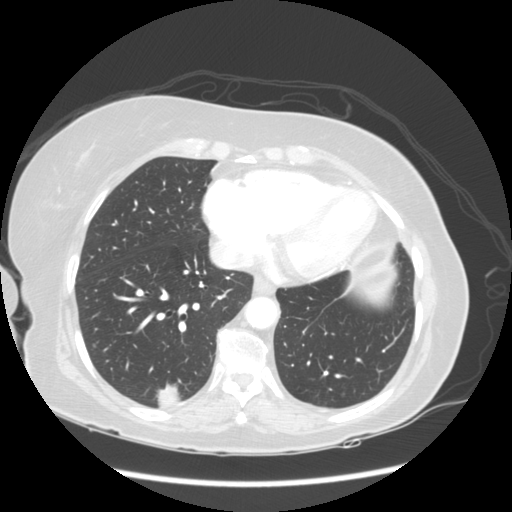
Axial slice 68 of 141 of a chest CT (slice 1 is the lowest), reconstructed with the STANDARD kernel at 120 kVp; 2.50 mm slice thickness and 360 mm image width.
Pulmonary nodule, outlined by all four readers. Box on this slice left=155, top=381, right=182, bottom=410, the union of the readers' outlines on this slice; the four outlines give a longest diameter on this slice between 19.7 and 22.6 mm. The readers' ratings, as ranges where they differ, for the whole nodule: texture 5/5 (solid) from all four readers; margin from 2/5 to 4/5 across the four readers; sphericity from 3/5 (ovoid) to 5/5 (round) across the four readers; calcification absent, all four readers agreeing; internal structure soft tissue from all four readers; subtlety 5/5, all four readers agreeing; malignancy likelihood 5/5, all four readers agreeing. Scale key (1–5): texture non-solid→solid, margin indistinct→circumscribed, sphericity linear→round, subtlety extremely subtle→obvious, malignancy likelihood highly unlikely→highly suspicious of cancer. Box edges are in pixels from the top-left corner of the image.